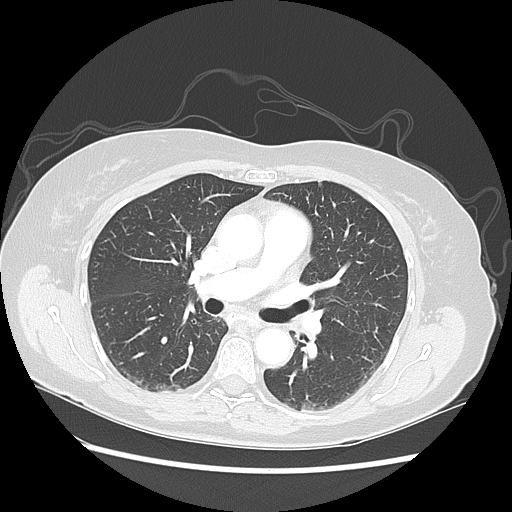
Axial slice 78 of 125 of a chest CT (slice 1 is the lowest), reconstructed with the LUNG kernel at 120 kVp; 2.50 mm slice thickness and 360 mm image width.
Pulmonary nodule, outlined by two of the four readers, one of them on this slice. Box on this slice left=319, top=182, right=322, bottom=188, the one reader's outline on this slice; longest diameter on this slice 4.4 mm. Ratings across the readers, for the whole nodule: texture 5/5 (solid), both readers agreeing; margin 5/5 (circumscribed), both readers agreeing; sphericity from 3/5 (ovoid) to 4/5 across the two readers; calcification absent, both readers agreeing; internal structure soft tissue from both readers; subtlety 3/5 from both readers; malignancy likelihood from 1/5 to 3/5 across the two readers. Scale key (1–5): texture non-solid→solid, margin indistinct→circumscribed, sphericity linear→round, subtlety extremely subtle→obvious, malignancy likelihood highly unlikely→highly suspicious of cancer. Box edges are in pixels from the top-left corner of the image.